Chest CT, axial plane, 120 kVp, kernel B30f. Slice 129/203 from the bottom of the scan; thickness 2.00 mm; image width 350 mm.
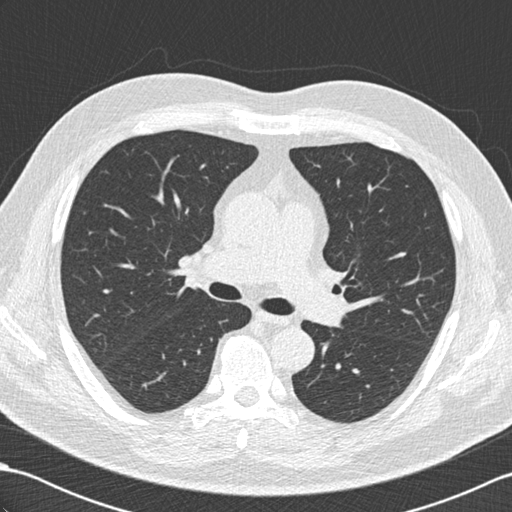
This slice carries no reader outline of a nodule 3 mm or larger.